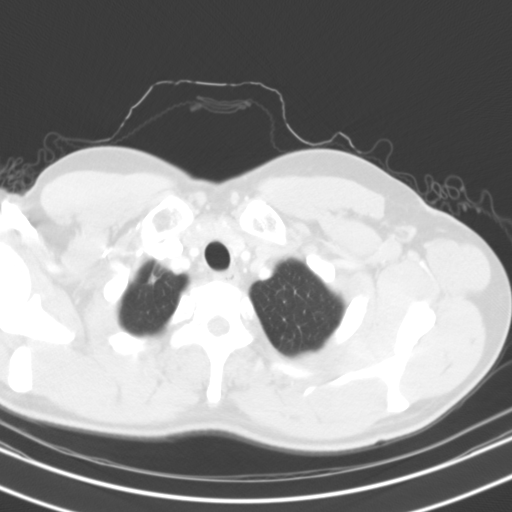
Chest CT, axial plane, 130 kVp, kernel B31s. Slice 106/123 from the bottom of the scan; thickness 3.00 mm; image width 331 mm.
Pulmonary nodule, outlined by one of the four readers. Box on this slice left=148, top=264, right=166, bottom=285, that reader's outline on this slice; longest diameter on this slice 14.4 mm. That reader's ratings, for the whole nodule: texture 5/5 (solid); margin 3/5; sphericity 5/5 (round); calcification absent; internal structure soft tissue; subtlety 3/5; malignancy likelihood 2/5. Scale key (1–5): texture non-solid→solid, margin indistinct→circumscribed, sphericity linear→round, subtlety extremely subtle→obvious, malignancy likelihood highly unlikely→highly suspicious of cancer. Box edges are in pixels from the top-left corner of the image.